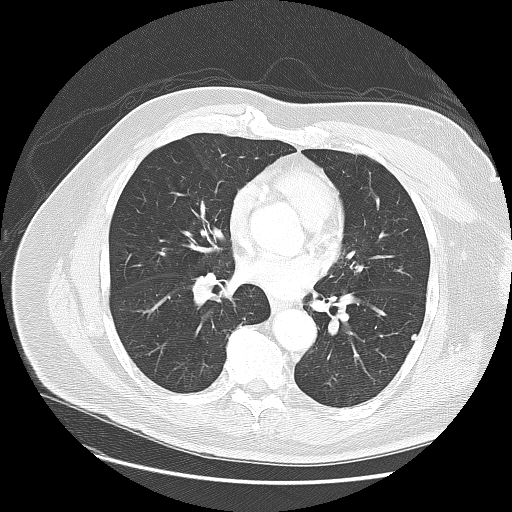
This is axial slice 73 of 140 (slice 1 is the lowest) of a chest CT; the image is 400 mm wide and the slice is 2.50 mm thick. Pulmonary nodule at left=410, top=333, right=417, bottom=342 (box = the union of the readers' outlines on this slice), outlined by three of the four readers; longest diameter on this slice 5.6–7.4 mm across the three outlines. The readers' ratings, as ranges where they differ, for the whole nodule: texture 5/5 (solid) from all three readers; margin from 4/5 to 5/5 (circumscribed) across the three readers; sphericity from 2/5 to 3/5 (ovoid) across the three readers; calcification: absent (two), central calcification (one); internal structure soft tissue from all three readers; subtlety from 3/5 to 4/5 across the three readers; malignancy likelihood rated between 2 and 4 out of 5 by the three readers. Scale key (1–5): texture non-solid→solid, margin indistinct→circumscribed, sphericity linear→round, subtlety extremely subtle→obvious, malignancy likelihood highly unlikely→highly suspicious of cancer. Box edges are in pixels from the top-left corner of the image.
Acquired at 120 kVp and reconstructed with the LUNG kernel.